Axial slice 128 of 237 of a chest CT (slice 1 is the lowest), reconstructed with the BONE kernel at 120 kVp; 1.25 mm slice thickness and 340 mm image width.
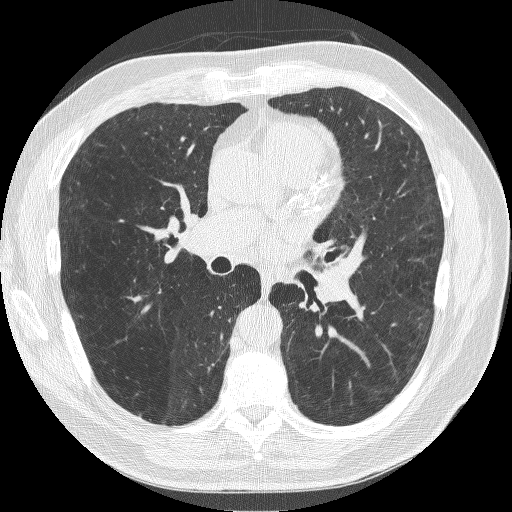
No nodule of 3 mm or larger was outlined by any of the four readers on this slice.